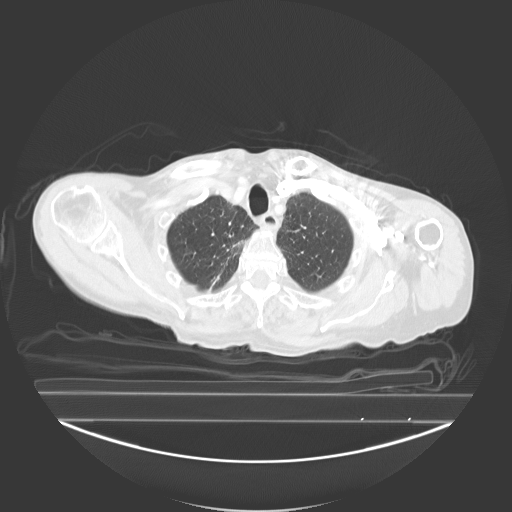
This is axial slice 227 of 278 (slice 1 is the lowest) of a chest CT; the image is 500 mm wide and the slice is 3.00 mm thick. Pulmonary nodule at left=212, top=277, right=220, bottom=286 (box = the union of the readers' outlines on this slice), outlined by all four readers, two of them on this slice; median longest diameter on this slice 7.3 mm (readers' outlines 6.3–8.3 mm). Ratings, median across the readers with their spread, for the whole nodule: texture 4.5/5 at the median of four readers, spread 4/5 to 5/5 (solid); margin 4/5 at the median of four readers, spread 2/5 to 4/5; median sphericity 3.5/5 (readers ranged 3/5 (ovoid) to 5/5 (round)); calcification absent from all four readers; internal structure soft tissue, all four readers agreeing; median subtlety 4.5/5 (readers ranged 4–5); malignancy likelihood 3.5/5 at the median of four readers, spread 2–4. Scale key (1–5): texture non-solid→solid, margin indistinct→circumscribed, sphericity linear→round, subtlety extremely subtle→obvious, malignancy likelihood highly unlikely→highly suspicious of cancer. Box edges are in pixels from the top-left corner of the image.
Tube voltage 130 kVp; convolution kernel B40s.